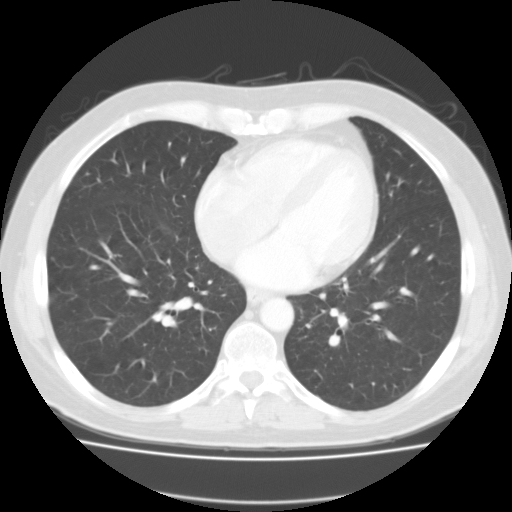
Axial chest CT slice 61 of 127 (counted from the lowest slice); 3.00 mm thick, image width 384 mm. Pulmonary nodule, outlined by one of the four readers. Box on this slice left=51, top=258, right=55, bottom=262, that reader's outline on this slice; longest diameter on this slice 4.2 mm. That reader's ratings, for the whole nodule: texture 2/5; margin 2/5; sphericity 3/5 (ovoid); calcification absent; internal structure soft tissue; subtlety 1/5; malignancy likelihood 3/5. Scale key (1–5): texture non-solid→solid, margin indistinct→circumscribed, sphericity linear→round, subtlety extremely subtle→obvious, malignancy likelihood highly unlikely→highly suspicious of cancer. Box edges are in pixels from the top-left corner of the image.
Tube voltage 135 kVp; convolution kernel FC01.